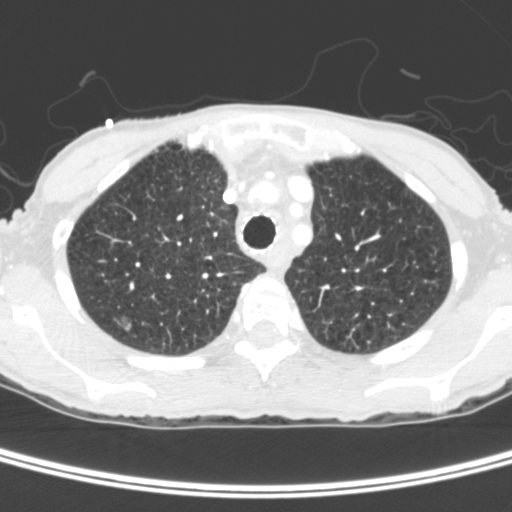
Axial slice 313 of 400 of a chest CT (slice 1 is the lowest), reconstructed with the C kernel at 120 kVp; 1.50 mm slice thickness and 270 mm image width.
Pulmonary nodule outlined by three of the four readers; box left=116, top=316, right=132, bottom=332 (the union of the readers' outlines on this slice); longest diameter on this slice 8.9 mm on average over the three outlines (8.0–9.7 mm). The readers' prevailing ratings and who disagreed, for the whole nodule: texture 5/5 (solid) by two of three readers; the rest gave 3/5 (part-solid) (one); margin 4/5 from all three readers; most readers (two of three) put sphericity at 5/5 (round), others 4/5 (one); calcification absent, all three readers agreeing; internal structure soft tissue by two of three readers, air (one); subtlety 5/5, all three readers agreeing; most readers (two of three) put malignancy likelihood at 5/5, others 4/5 (one). Scale key (1–5): texture non-solid→solid, margin indistinct→circumscribed, sphericity linear→round, subtlety extremely subtle→obvious, malignancy likelihood highly unlikely→highly suspicious of cancer. Box edges are in pixels from the top-left corner of the image.